One axial slice (159 of 232, counting up from the lowest) of a chest CT acquired at 120 kVp with the STANDARD kernel; the image is 400 mm wide and the slice is 1.25 mm thick.
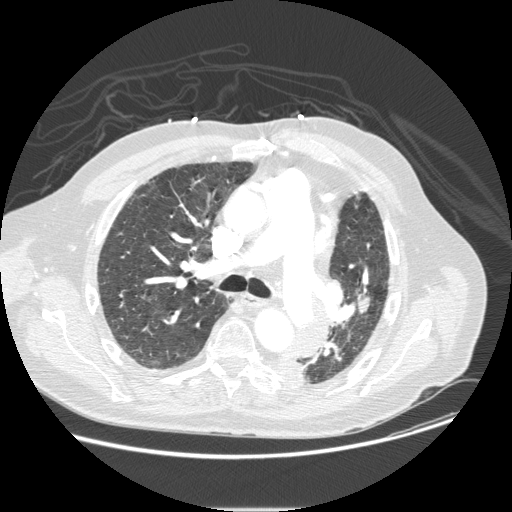
Pulmonary nodule, outlined by all four readers. Box on this slice left=356, top=294, right=370, bottom=315, the union of the readers' outlines on this slice; the four outlines give a longest diameter on this slice between 15.0 and 17.1 mm. The readers' ratings, as ranges where they differ, for the whole nodule: texture 5/5 (solid), all four readers agreeing; margin from 4/5 to 5/5 (circumscribed) across the four readers; sphericity 3/5 (ovoid) from all four readers; calcification absent, all four readers agreeing; internal structure soft tissue from all four readers; subtlety from 4/5 to 5/5 across the four readers; malignancy likelihood rated between 2 and 5 out of 5 by the four readers. Scale key (1–5): texture non-solid→solid, margin indistinct→circumscribed, sphericity linear→round, subtlety extremely subtle→obvious, malignancy likelihood highly unlikely→highly suspicious of cancer. Box edges are in pixels from the top-left corner of the image.